Chest CT, axial plane, 120 kVp, kernel STANDARD. Slice 92/133 from the bottom of the scan; thickness 2.50 mm; image width 380 mm.
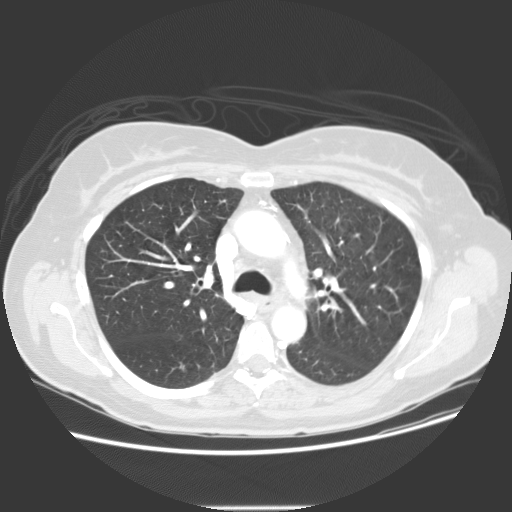
No nodule 3 mm or larger was outlined here by any reader.